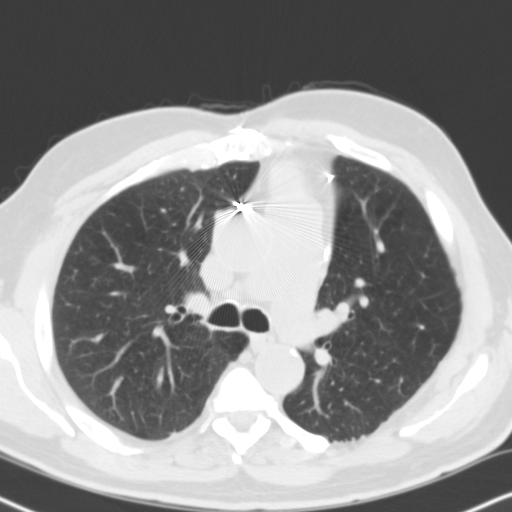
Chest CT, axial plane, 140 kVp, kernel B31f. Slice 77/111 from the bottom of the scan; thickness 3.00 mm; image width 324 mm.
No nodule of 3 mm or larger was outlined by any of the four readers on this slice.